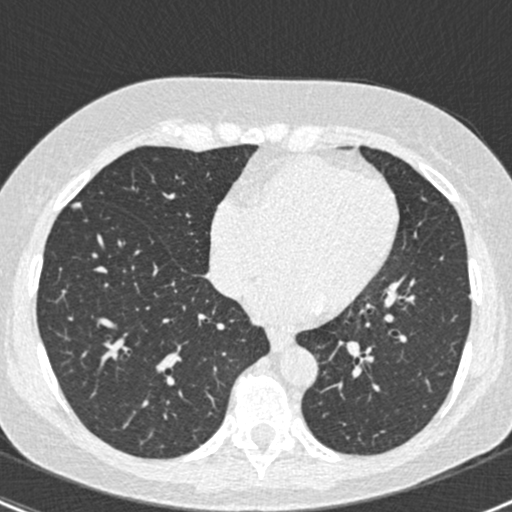
One axial slice (190 of 429, counting up from the lowest) of a chest CT acquired at 120 kVp with the B30f kernel; the image is 300 mm wide and the slice is 0.75 mm thick.
Pulmonary nodule outlined by three of the four readers; box left=70, top=201, right=83, bottom=211 (the union of the readers' outlines on this slice); median longest diameter on this slice 7.2 mm (readers' outlines 6.1–8.0 mm). Ratings, median across the readers with their spread, for the whole nodule: texture 5/5 (solid), all three readers agreeing; margin 4/5 at the median of three readers, spread 4/5 to 5/5 (circumscribed); median sphericity 3/5 (ovoid) (readers ranged 2/5 to 3/5 (ovoid)); calcification absent from all three readers; internal structure soft tissue, all three readers agreeing; subtlety 5/5, all three readers agreeing; median malignancy likelihood 4/5 (readers ranged 2–4). Scale key (1–5): texture non-solid→solid, margin indistinct→circumscribed, sphericity linear→round, subtlety extremely subtle→obvious, malignancy likelihood highly unlikely→highly suspicious of cancer. Box edges are in pixels from the top-left corner of the image.